Axial chest CT slice 85 of 116 (counted from the lowest slice); tube voltage 135 kVp, convolution kernel FC01; slices 3.00 mm thick, image width 354 mm.
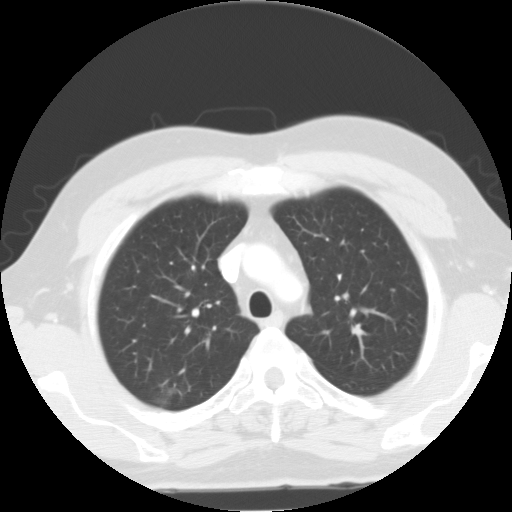
Pulmonary nodule outlined by all four readers; box left=153, top=384, right=182, bottom=407 (the union of the readers' outlines on this slice); longest diameter on this slice 10.5 mm on average over the four outlines (2.5–18.0 mm). Ratings, by the readers' most common answer with dissent counted, for the whole nodule: texture 3/5 (part-solid) by three of four readers; the rest gave 5/5 (solid) (one); margin 2/5 by three of four readers; the rest gave 1/5 (indistinct) (one); most readers (three of four) put sphericity at 3/5 (ovoid), others 2/5 (one); calcification absent from all four readers; internal structure soft tissue from all four readers; subtlety 5/5 by three of four readers; the rest gave 4/5 (one); malignancy likelihood split among the readers: 2/5 (one), 3/5 (one), 4/5 (one), 5/5 (one). Scale key (1–5): texture non-solid→solid, margin indistinct→circumscribed, sphericity linear→round, subtlety extremely subtle→obvious, malignancy likelihood highly unlikely→highly suspicious of cancer. Box edges are in pixels from the top-left corner of the image.